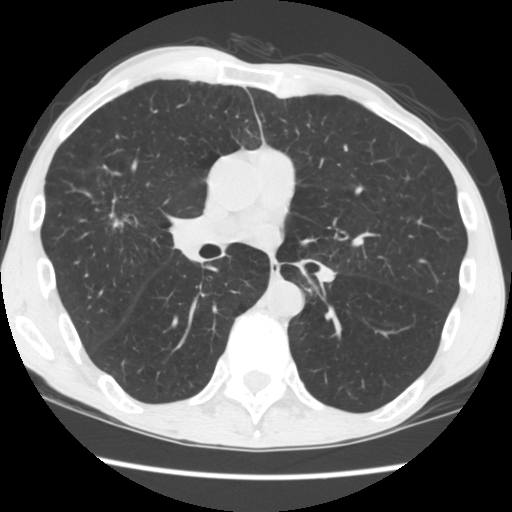
Chest CT, axial plane, 120 kVp, kernel STANDARD. Slice 93/181 from the bottom of the scan; thickness 2.50 mm; image width 330 mm.
Pulmonary nodule at left=108, top=199, right=139, bottom=233 (box = the union of the readers' outlines on this slice), outlined by all four readers, three of them on this slice; longest diameter on this slice 15.2 mm on average over the three outlines (5.5–20.8 mm). The readers' prevailing ratings and who disagreed, for the whole nodule: most readers (three of four) put texture at 4/5, others 5/5 (solid) (one); margin 3/5 by two of four readers; the rest gave 2/5 (one), 4/5 (one); sphericity split among the readers: 2/5 (one), 3/5 (ovoid) (one), 4/5 (one), 5/5 (round) (one); calcification absent, all four readers agreeing; internal structure soft tissue, all four readers agreeing; subtlety 5/5, all four readers agreeing; malignancy likelihood 5/5, all four readers agreeing. Scale key (1–5): texture non-solid→solid, margin indistinct→circumscribed, sphericity linear→round, subtlety extremely subtle→obvious, malignancy likelihood highly unlikely→highly suspicious of cancer. Box edges are in pixels from the top-left corner of the image.